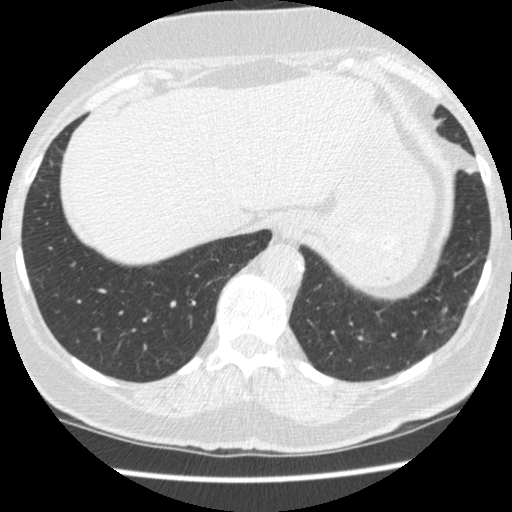
Axial chest CT slice 105 of 481 (counted from the lowest slice); tube voltage 120 kVp, convolution kernel STANDARD; slices 1.25 mm thick, image width 310 mm.
Pulmonary nodule outlined by all four readers; box left=442, top=306, right=448, bottom=314 (the union of the readers' outlines on this slice); longest diameter on this slice 3.4 mm on average over the four outlines (1.4–5.2 mm). Ratings, by the readers' most common answer with dissent counted, for the whole nodule: texture 5/5 (solid) from all four readers; margin split among the readers: 4/5 (two), 5/5 (circumscribed) (two); sphericity 4/5 by three of four readers; the rest gave 5/5 (round) (one); calcification absent from all four readers; internal structure soft tissue from all four readers; subtlety 5/5 by three of four readers; the rest gave 4/5 (one); malignancy likelihood split among the readers: 2/5 (one), 3/5 (one), 4/5 (one), 5/5 (one). Scale key (1–5): texture non-solid→solid, margin indistinct→circumscribed, sphericity linear→round, subtlety extremely subtle→obvious, malignancy likelihood highly unlikely→highly suspicious of cancer. Box edges are in pixels from the top-left corner of the image.